Chest CT, axial plane, 120 kVp, kernel D. Slice 161/300 from the bottom of the scan; thickness 2.00 mm; image width 323 mm.
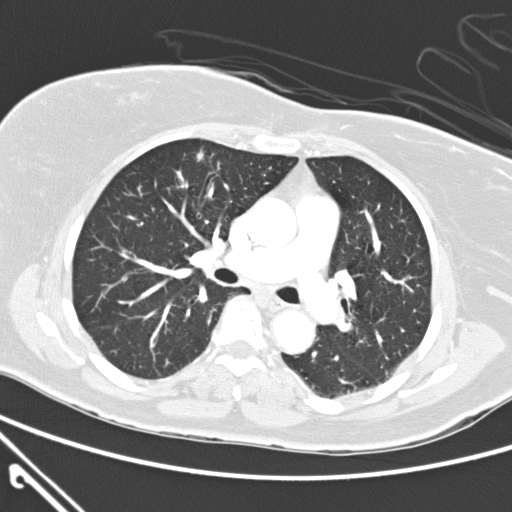
Pulmonary nodule outlined by three of the four readers; box left=195, top=149, right=204, bottom=163 (the union of the readers' outlines on this slice); median longest diameter on this slice 8.8 mm (readers' outlines 8.8–9.9 mm). Median ratings and the readers' spread, for the whole nodule: median texture 5/5 (solid) (readers ranged 4/5 to 5/5 (solid)); median margin 4/5 (readers ranged 3/5 to 4/5); sphericity 4/5, all three readers agreeing; calcification absent, all three readers agreeing; internal structure soft tissue from all three readers; subtlety 3/5 at the median of three readers, spread 3–5; median malignancy likelihood 3/5 (readers ranged 2–4). Scale key (1–5): texture non-solid→solid, margin indistinct→circumscribed, sphericity linear→round, subtlety extremely subtle→obvious, malignancy likelihood highly unlikely→highly suspicious of cancer. Box edges are in pixels from the top-left corner of the image.